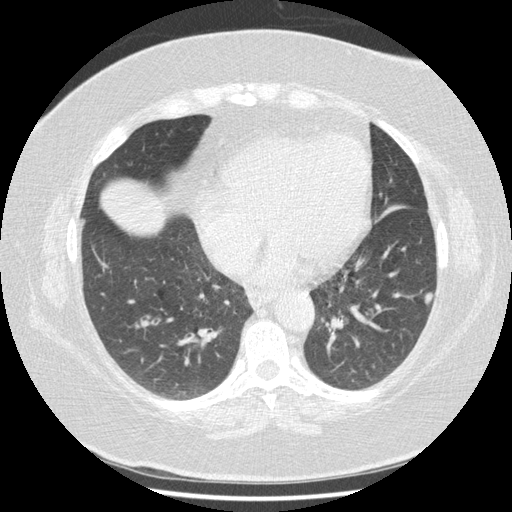
This is axial slice 172 of 417 (slice 1 is the lowest) of a chest CT; the image is 360 mm wide and the slice is 1.25 mm thick. Two pulmonary nodules on this slice, listed from the image's left to its right. (1) Pulmonary nodule, outlined by all four readers, one of them on this slice. Box on this slice left=135, top=325, right=139, bottom=329, the one reader's outline on this slice; longest diameter on this slice 4.0 mm. Ratings, by the readers' most common answer with dissent counted, for the whole nodule: texture 5/5 (solid) from all four readers; margin 5/5 (circumscribed), all four readers agreeing; sphericity 4/5 by three of four readers; the rest gave 3/5 (ovoid) (one); calcification solid calcification by three of four readers, absent (one); internal structure soft tissue, all four readers agreeing; subtlety 5/5 from all four readers; malignancy likelihood 1/5 from all four readers. (2) Pulmonary nodule outlined by all four readers; box left=424, top=291, right=433, bottom=306 (the union of the readers' outlines on this slice); longest diameter on this slice 9.6–10.7 mm across the four outlines. The readers' ratings, as ranges where they differ, for the whole nodule: texture 5/5 (solid) from all four readers; margin from 4/5 to 5/5 (circumscribed) across the four readers; sphericity from 3/5 (ovoid) to 4/5 across the four readers; calcification absent, all four readers agreeing; internal structure soft tissue from all four readers; subtlety from 4/5 to 5/5 across the four readers; malignancy likelihood 3–4/5 (the readers disagree). Scale key (1–5): texture non-solid→solid, margin indistinct→circumscribed, sphericity linear→round, subtlety extremely subtle→obvious, malignancy likelihood highly unlikely→highly suspicious of cancer. Box edges are in pixels from the top-left corner of the image.
Acquired at 120 kVp and reconstructed with the STANDARD kernel.